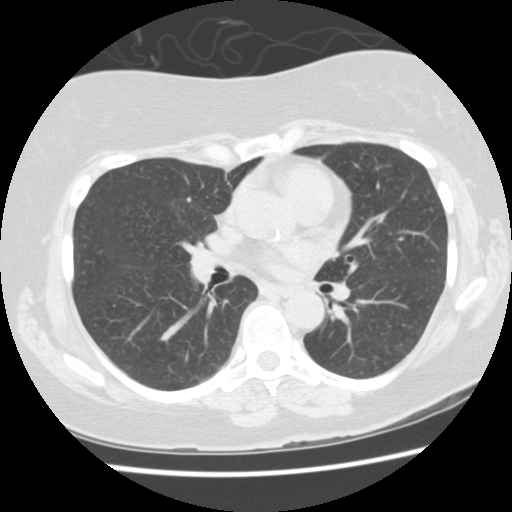
Axial chest CT slice 69 of 145 (counted from the lowest slice); tube voltage 120 kVp, convolution kernel STANDARD; slices 2.50 mm thick, image width 320 mm.
No nodule of 3 mm or larger was outlined by any of the four readers on this slice.